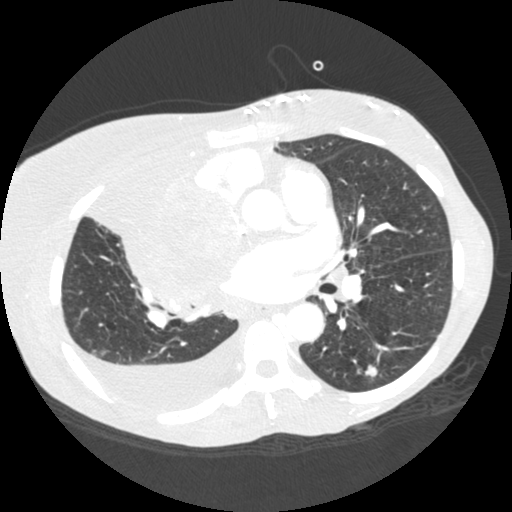
One axial slice (120 of 238, counting up from the lowest) of a chest CT acquired at 120 kVp with the STANDARD kernel; the image is 320 mm wide and the slice is 1.25 mm thick.
Pulmonary nodule at left=364, top=364, right=378, bottom=377 (box = the union of the readers' outlines on this slice), outlined by all four readers; longest diameter on this slice 8.5–9.4 mm across the four outlines. The readers' ratings, as ranges where they differ, for the whole nodule: texture 5/5 (solid), all four readers agreeing; margin 4/5 from all four readers; sphericity from 4/5 to 5/5 (round) across the four readers; calcification absent, all four readers agreeing; internal structure soft tissue from all four readers; subtlety rated between 4 and 5 out of 5 by the four readers; malignancy likelihood 3–5/5 (the readers disagree). Scale key (1–5): texture non-solid→solid, margin indistinct→circumscribed, sphericity linear→round, subtlety extremely subtle→obvious, malignancy likelihood highly unlikely→highly suspicious of cancer. Box edges are in pixels from the top-left corner of the image.